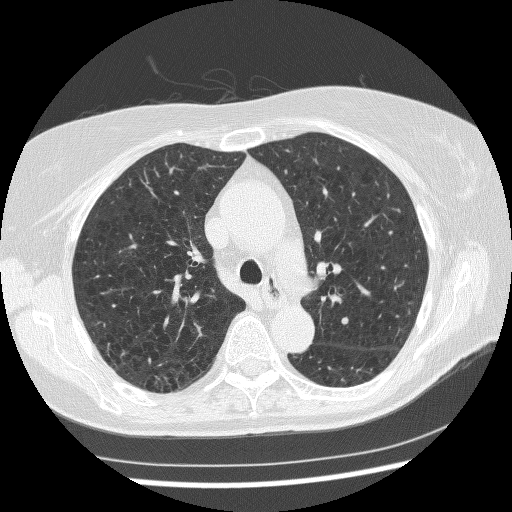
Axial chest CT slice 176 of 247 (counted from the lowest slice); tube voltage 120 kVp, convolution kernel BONE; slices 1.25 mm thick, image width 329 mm.
Pulmonary nodule, outlined by all four readers. Box on this slice left=340, top=317, right=349, bottom=325, the union of the readers' outlines on this slice; median longest diameter on this slice 5.5 mm (readers' outlines 5.5–6.1 mm). Median ratings and the readers' spread, for the whole nodule: median texture 5/5 (solid) (readers ranged 4/5 to 5/5 (solid)); median margin 5/5 (circumscribed) (readers ranged 4/5 to 5/5 (circumscribed)); median sphericity 5/5 (round) (readers ranged 4/5 to 5/5 (round)); calcification absent, all four readers agreeing; internal structure soft tissue, all four readers agreeing; subtlety 2.5/5 at the median of four readers, spread 2–5; malignancy likelihood 3/5 at the median of four readers, spread 2–3. Scale key (1–5): texture non-solid→solid, margin indistinct→circumscribed, sphericity linear→round, subtlety extremely subtle→obvious, malignancy likelihood highly unlikely→highly suspicious of cancer. Box edges are in pixels from the top-left corner of the image.